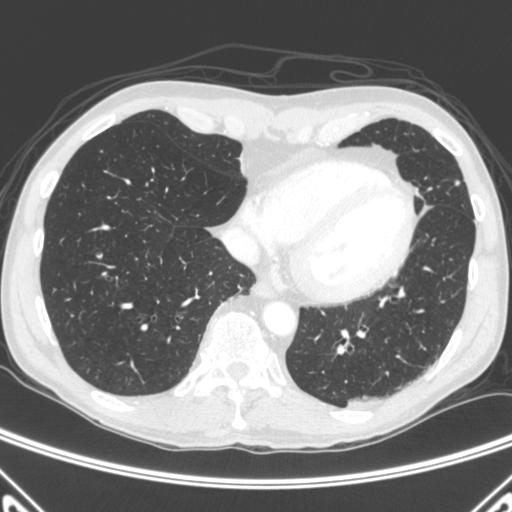
Axial chest CT slice 128 of 445 (counted from the lowest slice); 1.50 mm thick, image width 346 mm. Pulmonary nodule, outlined by all four readers. Box on this slice left=454, top=179, right=460, bottom=186, the union of the readers' outlines on this slice; longest diameter on this slice 4.2 mm on average over the four outlines (3.4–5.1 mm). The readers' prevailing ratings and who disagreed, for the whole nodule: most readers (three of four) put texture at 5/5 (solid), others 4/5 (one); margin 5/5 (circumscribed) from all four readers; sphericity split among the readers: 4/5 (two), 5/5 (round) (two); calcification solid calcification by three of four readers, central calcification (one); internal structure soft tissue, all four readers agreeing; subtlety 5/5, all four readers agreeing; malignancy likelihood 1/5, all four readers agreeing. Scale key (1–5): texture non-solid→solid, margin indistinct→circumscribed, sphericity linear→round, subtlety extremely subtle→obvious, malignancy likelihood highly unlikely→highly suspicious of cancer. Box edges are in pixels from the top-left corner of the image.
Tube voltage 120 kVp; convolution kernel C.